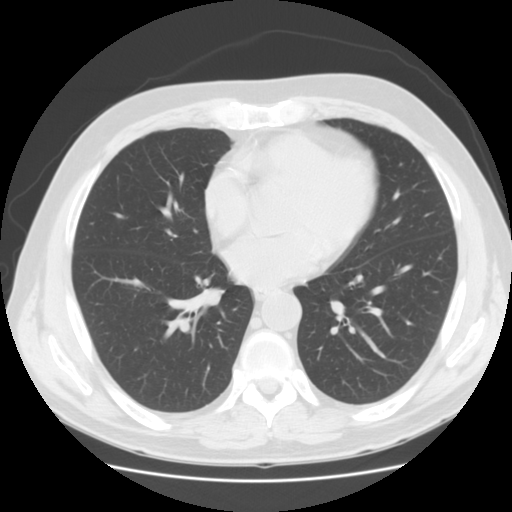
Axial slice 64 of 133 of a chest CT (slice 1 is the lowest), reconstructed with the STANDARD kernel at 120 kVp; 2.50 mm slice thickness and 360 mm image width.
This slice carries no reader outline of a nodule 3 mm or larger.